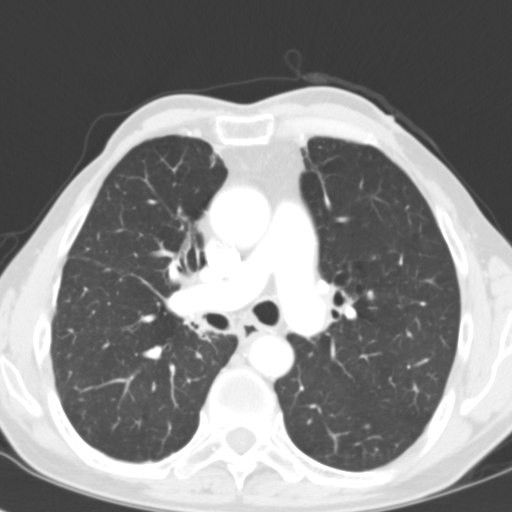
Axial chest CT slice 71 of 116 (counted from the lowest slice); tube voltage 120 kVp, convolution kernel B31f; slices 3.00 mm thick, image width 280 mm.
Pulmonary nodule at left=365, top=424, right=370, bottom=429 (box = that reader's outline on this slice), outlined by one of the four readers; longest diameter on this slice 3.5 mm. That reader's ratings, for the whole nodule: texture 4/5; margin 5/5 (circumscribed); sphericity 5/5 (round); calcification absent; internal structure soft tissue; subtlety 5/5; malignancy likelihood 3/5. Scale key (1–5): texture non-solid→solid, margin indistinct→circumscribed, sphericity linear→round, subtlety extremely subtle→obvious, malignancy likelihood highly unlikely→highly suspicious of cancer. Box edges are in pixels from the top-left corner of the image.